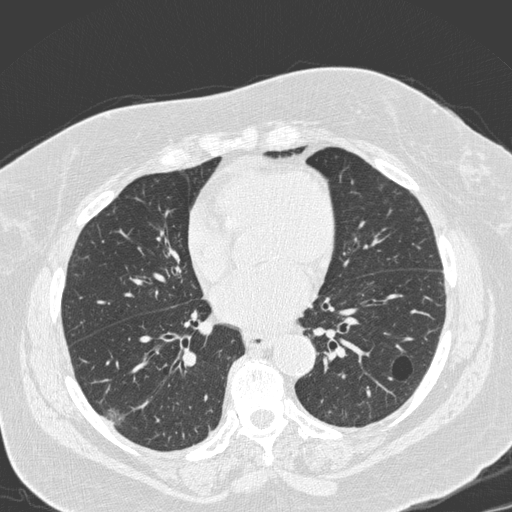
Chest CT, axial plane, 120 kVp, kernel D. Slice 102/280 from the bottom of the scan; thickness 1.00 mm; image width 341 mm.
Pulmonary nodule, outlined by two of the four readers. Box on this slice left=103, top=407, right=126, bottom=428, the union of the readers' outlines on this slice; the two outlines give a longest diameter on this slice between 12.2 and 17.1 mm. The readers' ratings, as ranges where they differ, for the whole nodule: texture 1/5 (non-solid), both readers agreeing; margin 2/5, both readers agreeing; sphericity from 3/5 (ovoid) to 5/5 (round) across the two readers; calcification absent, both readers agreeing; internal structure soft tissue from both readers; subtlety rated between 1 and 4 out of 5 by the two readers; malignancy likelihood rated between 2 and 3 out of 5 by the two readers. Scale key (1–5): texture non-solid→solid, margin indistinct→circumscribed, sphericity linear→round, subtlety extremely subtle→obvious, malignancy likelihood highly unlikely→highly suspicious of cancer. Box edges are in pixels from the top-left corner of the image.